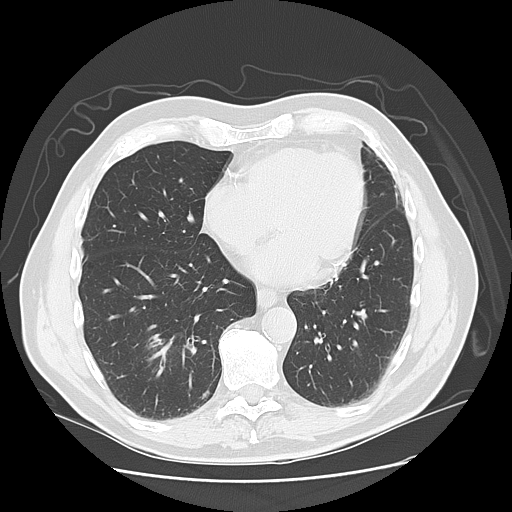
This is axial slice 47 of 131 (slice 1 is the lowest) of a chest CT; the image is 370 mm wide and the slice is 2.50 mm thick. Pulmonary nodule, outlined by three of the four readers. Box on this slice left=201, top=390, right=209, bottom=399, the union of the readers' outlines on this slice; longest diameter on this slice 7.2–7.8 mm across the three outlines. The readers' ratings, as ranges where they differ, for the whole nodule: texture 5/5 (solid) from all three readers; margin from 4/5 to 5/5 (circumscribed) across the three readers; sphericity from 2/5 to 3/5 (ovoid) across the three readers; calcification: absent (two), solid calcification (one); internal structure soft tissue, all three readers agreeing; subtlety from 3/5 to 5/5 across the three readers; malignancy likelihood from 1/5 to 2/5 across the three readers. Scale key (1–5): texture non-solid→solid, margin indistinct→circumscribed, sphericity linear→round, subtlety extremely subtle→obvious, malignancy likelihood highly unlikely→highly suspicious of cancer. Box edges are in pixels from the top-left corner of the image.
Scan settings: 120 kVp, LUNG reconstruction kernel.